One axial slice (97 of 139, counting up from the lowest) of a chest CT acquired at 120 kVp with the STANDARD kernel; the image is 400 mm wide and the slice is 2.50 mm thick.
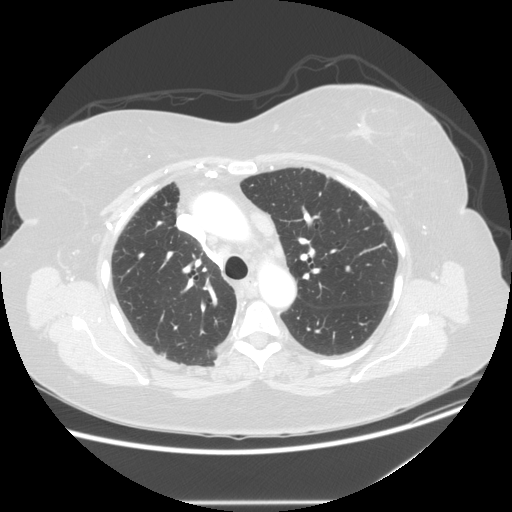
The readers outlined no nodule of 3 mm or more on this slice.